Axial chest CT slice 267 of 327 (counted from the lowest slice); tube voltage 120 kVp, convolution kernel B45f; slices 1.00 mm thick, image width 280 mm.
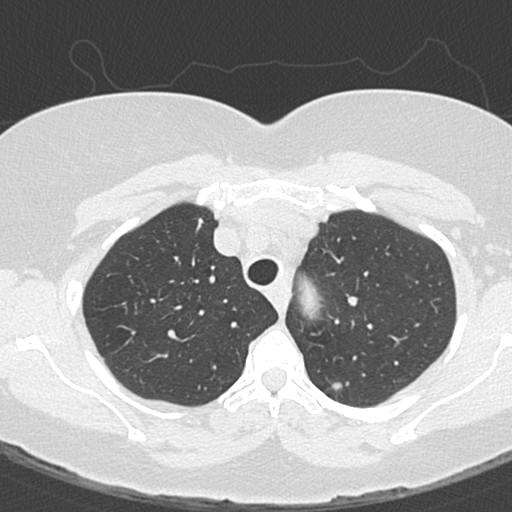
Pulmonary nodule at left=327, top=380, right=342, bottom=400 (box = the union of the readers' outlines on this slice), outlined by three of the four readers; median longest diameter on this slice 6.1 mm (readers' outlines 5.7–11.5 mm). Ratings, median across the readers with their spread, for the whole nodule: texture 5/5 (solid) from all three readers; median margin 5/5 (circumscribed) (readers ranged 4/5 to 5/5 (circumscribed)); median sphericity 4/5 (readers ranged 3/5 (ovoid) to 5/5 (round)); calcification absent from all three readers; internal structure soft tissue from all three readers; subtlety 4/5 at the median of three readers, spread 3–4; median malignancy likelihood 4/5 (readers ranged 2–4). Scale key (1–5): texture non-solid→solid, margin indistinct→circumscribed, sphericity linear→round, subtlety extremely subtle→obvious, malignancy likelihood highly unlikely→highly suspicious of cancer. Box edges are in pixels from the top-left corner of the image.